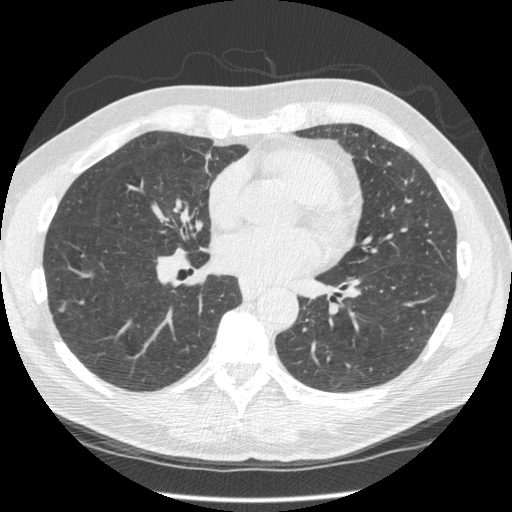
Axial chest CT slice 238 of 545 (counted from the lowest slice); 1.25 mm thick, image width 360 mm. Pulmonary nodule, outlined by all four readers. Box on this slice left=56, top=301, right=67, bottom=313, the union of the readers' outlines on this slice; median longest diameter on this slice 8.9 mm (readers' outlines 8.6–9.2 mm). Median ratings and the readers' spread, for the whole nodule: texture 5/5 (solid) from all four readers; margin 4/5 at the median of four readers, spread 3/5 to 5/5 (circumscribed); median sphericity 3.5/5 (readers ranged 2/5 to 5/5 (round)); calcification absent from all four readers; internal structure soft tissue from all four readers; subtlety 3.5/5 at the median of four readers, spread 3–5; malignancy likelihood 3/5 at the median of four readers, spread 2–5. Scale key (1–5): texture non-solid→solid, margin indistinct→circumscribed, sphericity linear→round, subtlety extremely subtle→obvious, malignancy likelihood highly unlikely→highly suspicious of cancer. Box edges are in pixels from the top-left corner of the image.
Scan settings: 120 kVp, STANDARD reconstruction kernel.